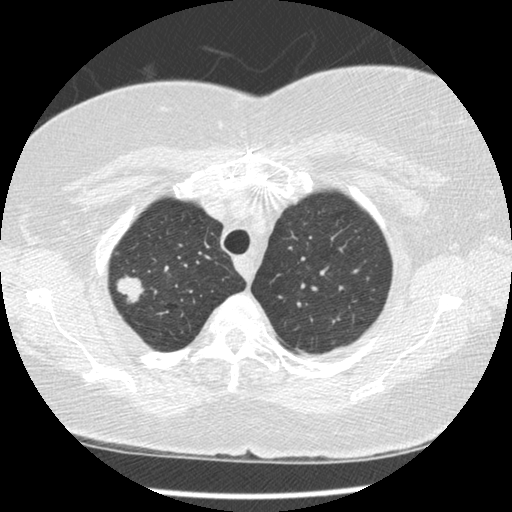
One axial slice (302 of 375, counting up from the lowest) of a chest CT acquired at 120 kVp with the STANDARD kernel; the image is 320 mm wide and the slice is 1.25 mm thick.
Pulmonary nodule outlined by all four readers; box left=115, top=274, right=144, bottom=305 (the union of the readers' outlines on this slice); median longest diameter on this slice 18.3 mm (readers' outlines 17.7–21.5 mm). Median ratings and the readers' spread, for the whole nodule: median texture 5/5 (solid) (readers ranged 4/5 to 5/5 (solid)); median margin 4/5 (readers ranged 3/5 to 5/5 (circumscribed)); median sphericity 3.5/5 (readers ranged 2/5 to 5/5 (round)); calcification absent from all four readers; internal structure soft tissue, all four readers agreeing; subtlety 5/5, all four readers agreeing; median malignancy likelihood 5/5 (readers ranged 3–5). Scale key (1–5): texture non-solid→solid, margin indistinct→circumscribed, sphericity linear→round, subtlety extremely subtle→obvious, malignancy likelihood highly unlikely→highly suspicious of cancer. Box edges are in pixels from the top-left corner of the image.